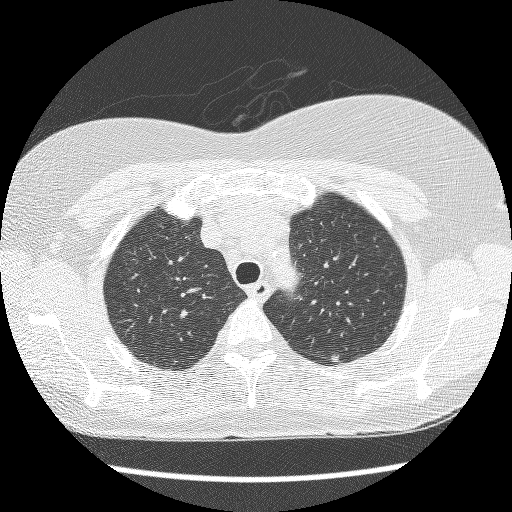
Chest CT, axial plane, 120 kVp, kernel BONE. Slice 182/225 from the bottom of the scan; thickness 1.25 mm; image width 319 mm.
Pulmonary nodule, outlined by three of the four readers. Box on this slice left=330, top=354, right=339, bottom=362, the union of the readers' outlines on this slice; longest diameter on this slice 5.4 mm on average over the three outlines (4.2–6.2 mm). Ratings, by the readers' most common answer with dissent counted, for the whole nodule: most readers (two of three) put texture at 5/5 (solid), others 3/5 (part-solid) (one); margin split among the readers: 2/5 (one), 3/5 (one), 4/5 (one); most readers (two of three) put sphericity at 4/5, others 2/5 (one); calcification absent from all three readers; internal structure soft tissue from all three readers; subtlety 4/5 by two of three readers; the rest gave 5/5 (one); malignancy likelihood split among the readers: 2/5 (one), 3/5 (one), 4/5 (one). Scale key (1–5): texture non-solid→solid, margin indistinct→circumscribed, sphericity linear→round, subtlety extremely subtle→obvious, malignancy likelihood highly unlikely→highly suspicious of cancer. Box edges are in pixels from the top-left corner of the image.